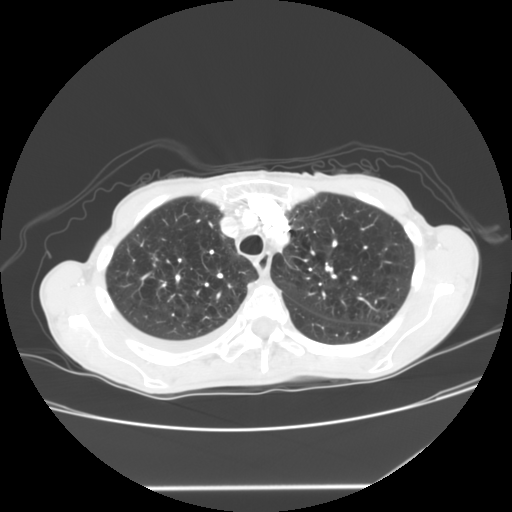
Axial chest CT slice 103 of 133 (counted from the lowest slice); tube voltage 120 kVp, convolution kernel STANDARD; slices 2.50 mm thick, image width 360 mm.
No nodule of 3 mm or larger was outlined by any of the four readers on this slice.